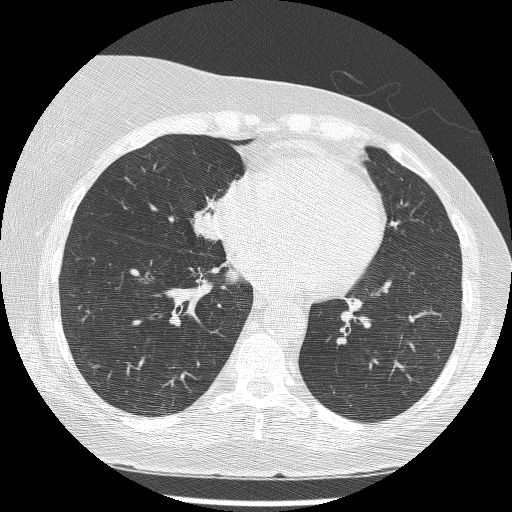
Chest CT, axial plane, 120 kVp, kernel BONE. Slice 73/209 from the bottom of the scan; thickness 1.25 mm; image width 316 mm.
Pulmonary nodule outlined by three of the four readers; box left=191, top=211, right=221, bottom=241 (the union of the readers' outlines on this slice); median longest diameter on this slice 21.9 mm (readers' outlines 19.1–22.1 mm). Median ratings and the readers' spread, for the whole nodule: texture 5/5 (solid) from all three readers; median margin 5/5 (circumscribed) (readers ranged 4/5 to 5/5 (circumscribed)); sphericity 4/5 at the median of three readers, spread 3/5 (ovoid) to 4/5; calcification absent from all three readers; internal structure soft tissue, all three readers agreeing; subtlety 5/5, all three readers agreeing; malignancy likelihood 5/5 from all three readers. Scale key (1–5): texture non-solid→solid, margin indistinct→circumscribed, sphericity linear→round, subtlety extremely subtle→obvious, malignancy likelihood highly unlikely→highly suspicious of cancer. Box edges are in pixels from the top-left corner of the image.